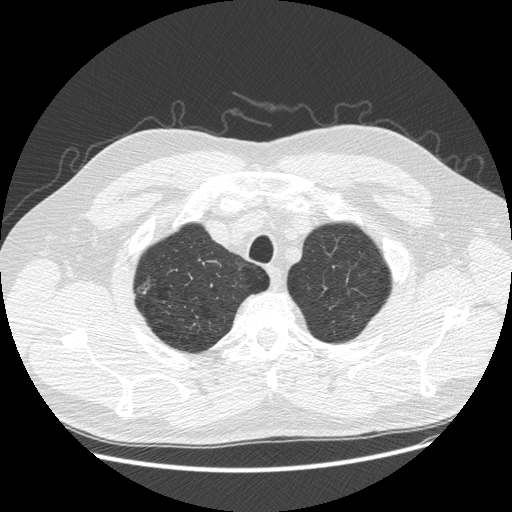
This is axial slice 418 of 481 (slice 1 is the lowest) of a chest CT; the image is 380 mm wide and the slice is 1.25 mm thick. Pulmonary nodule, outlined by two of the four readers, one of them on this slice. Box on this slice left=136, top=278, right=152, bottom=295, the one reader's outline on this slice; longest diameter on this slice 14.0 mm. Ratings, median across the readers with their spread, for the whole nodule: texture 1/5 (non-solid) from both readers; median margin 1.5/5 (readers ranged 1/5 (indistinct) to 2/5); median sphericity 4/5 (readers ranged 3/5 (ovoid) to 5/5 (round)); calcification absent from both readers; internal structure soft tissue from both readers; subtlety 1.5/5 at the median of two readers, spread 1–2; median malignancy likelihood 3/5 (readers ranged 2–4). Scale key (1–5): texture non-solid→solid, margin indistinct→circumscribed, sphericity linear→round, subtlety extremely subtle→obvious, malignancy likelihood highly unlikely→highly suspicious of cancer. Box edges are in pixels from the top-left corner of the image.
Scan settings: 120 kVp, STANDARD reconstruction kernel.